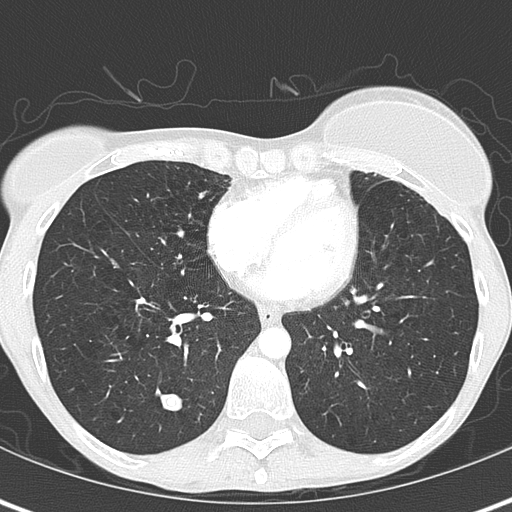
This is axial slice 164 of 345 (slice 1 is the lowest) of a chest CT; the image is 277 mm wide and the slice is 2.00 mm thick. Pulmonary nodule outlined by all four readers; box left=160, top=394, right=182, bottom=411 (the union of the readers' outlines on this slice); longest diameter on this slice 13.0 mm on average over the four outlines (12.6–13.3 mm). The readers' prevailing ratings and who disagreed, for the whole nodule: texture 5/5 (solid) from all four readers; margin 5/5 (circumscribed), all four readers agreeing; sphericity split among the readers: 3/5 (ovoid) (two), 5/5 (round) (two); calcification split among the readers: laminated calcification (two), solid calcification (two); internal structure soft tissue, all four readers agreeing; subtlety 5/5 from all four readers; malignancy likelihood 1/5, all four readers agreeing. Scale key (1–5): texture non-solid→solid, margin indistinct→circumscribed, sphericity linear→round, subtlety extremely subtle→obvious, malignancy likelihood highly unlikely→highly suspicious of cancer. Box edges are in pixels from the top-left corner of the image.
Scan settings: 120 kVp, B70f reconstruction kernel.